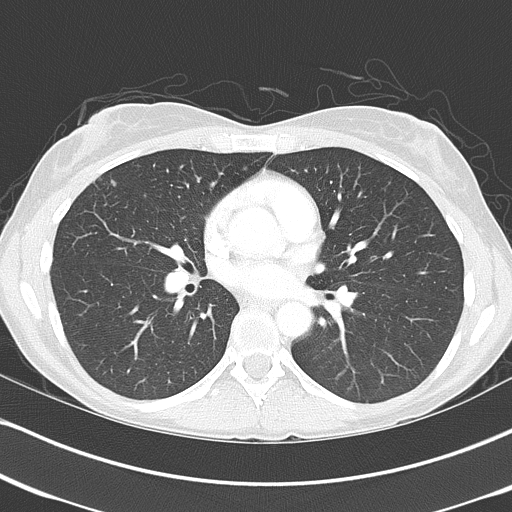
Slice 212/368 of a chest CT, counting up from the lowest; image width 319 mm, slice thickness 2.00 mm. Pulmonary nodule outlined by all four readers; box left=110, top=179, right=117, bottom=187 (the union of the readers' outlines on this slice); median longest diameter on this slice 5.5 mm (readers' outlines 5.4–5.9 mm). Median ratings and the readers' spread, for the whole nodule: texture 3.5/5 at the median of four readers, spread 3/5 (part-solid) to 5/5 (solid); median margin 4/5 (readers ranged 2/5 to 4/5); sphericity 3/5 (ovoid) from all four readers; calcification absent from all four readers; internal structure soft tissue from all four readers; subtlety 4/5 at the median of four readers, spread 3–5; median malignancy likelihood 2.5/5 (readers ranged 2–3). Scale key (1–5): texture non-solid→solid, margin indistinct→circumscribed, sphericity linear→round, subtlety extremely subtle→obvious, malignancy likelihood highly unlikely→highly suspicious of cancer. Box edges are in pixels from the top-left corner of the image.
Tube voltage 120 kVp; convolution kernel B70f.